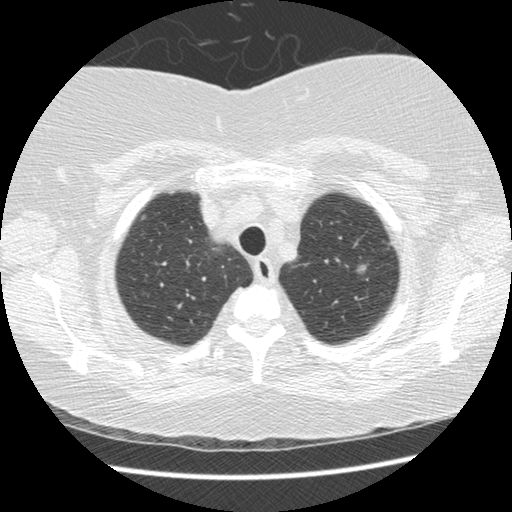
Axial slice 415 of 474 of a chest CT (slice 1 is the lowest), reconstructed with the STANDARD kernel at 120 kVp; 1.25 mm slice thickness and 330 mm image width.
Pulmonary nodule, outlined by three of the four readers. Box on this slice left=354, top=264, right=367, bottom=275, the union of the readers' outlines on this slice; median longest diameter on this slice 7.9 mm (readers' outlines 7.8–9.5 mm). Ratings, median across the readers with their spread, for the whole nodule: median texture 3/5 (part-solid) (readers ranged 1/5 (non-solid) to 5/5 (solid)); median margin 3/5 (readers ranged 2/5 to 4/5); median sphericity 4/5 (readers ranged 4/5 to 5/5 (round)); calcification absent, all three readers agreeing; internal structure soft tissue from all three readers; median subtlety 5/5 (readers ranged 4–5); malignancy likelihood 4/5, all three readers agreeing. Scale key (1–5): texture non-solid→solid, margin indistinct→circumscribed, sphericity linear→round, subtlety extremely subtle→obvious, malignancy likelihood highly unlikely→highly suspicious of cancer. Box edges are in pixels from the top-left corner of the image.